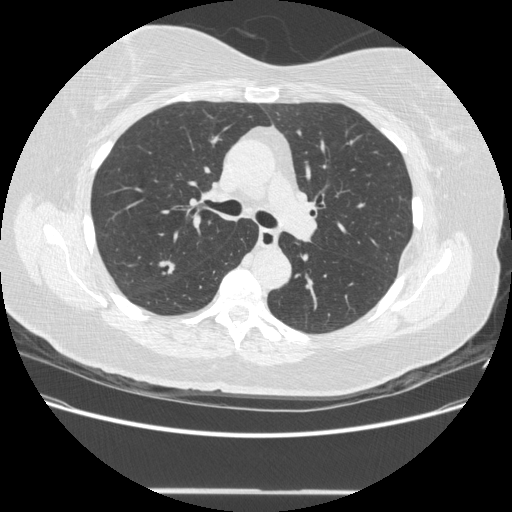
Axial slice 297 of 481 of a chest CT (slice 1 is the lowest), reconstructed with the STANDARD kernel at 120 kVp; 1.25 mm slice thickness and 380 mm image width.
Pulmonary nodule outlined by three of the four readers; box left=158, top=260, right=175, bottom=275 (the union of the readers' outlines on this slice); longest diameter on this slice 13.6 mm on average over the three outlines (13.1–14.0 mm). The readers' prevailing ratings and who disagreed, for the whole nodule: texture 4/5 from all three readers; margin 4/5 by two of three readers; the rest gave 3/5 (one); sphericity 3/5 (ovoid) by two of three readers; the rest gave 4/5 (one); calcification absent, all three readers agreeing; internal structure soft tissue, all three readers agreeing; most readers (two of three) put subtlety at 4/5, others 5/5 (one); most readers (two of three) put malignancy likelihood at 5/5, others 4/5 (one). Scale key (1–5): texture non-solid→solid, margin indistinct→circumscribed, sphericity linear→round, subtlety extremely subtle→obvious, malignancy likelihood highly unlikely→highly suspicious of cancer. Box edges are in pixels from the top-left corner of the image.